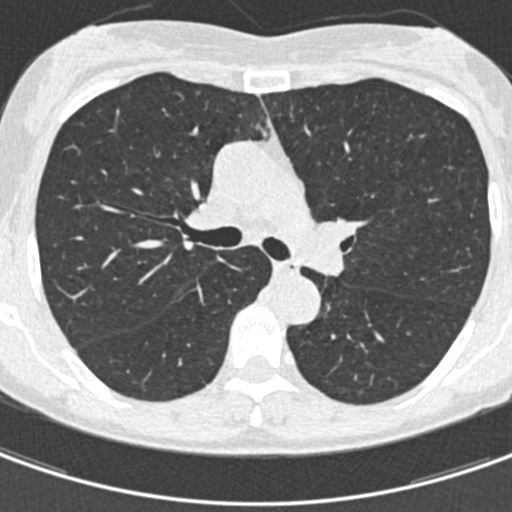
Axial slice 274 of 429 of a chest CT (slice 1 is the lowest), reconstructed with the B30f kernel at 120 kVp; 0.75 mm slice thickness and 275 mm image width.
No nodule of 3 mm or larger was outlined by any of the four readers on this slice.